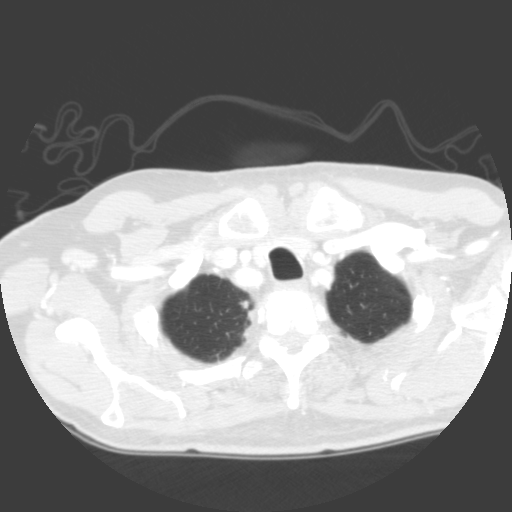
Axial chest CT slice 303 of 335 (counted from the lowest slice); tube voltage 120 kVp, convolution kernel B; slices 2.00 mm thick, image width 319 mm.
Pulmonary nodule, outlined by one of the four readers. Box on this slice left=239, top=301, right=251, bottom=310, that reader's outline on this slice; longest diameter on this slice 7.6 mm. Ratings by that reader, for the whole nodule: texture 4/5; margin 3/5; sphericity 4/5; calcification absent; internal structure soft tissue; subtlety 2/5; malignancy likelihood 1/5. Scale key (1–5): texture non-solid→solid, margin indistinct→circumscribed, sphericity linear→round, subtlety extremely subtle→obvious, malignancy likelihood highly unlikely→highly suspicious of cancer. Box edges are in pixels from the top-left corner of the image.